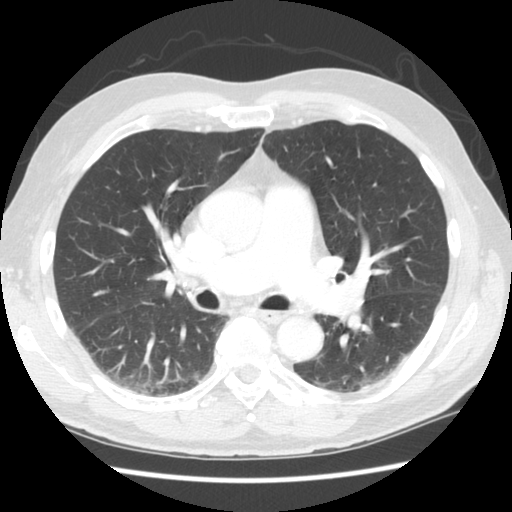
Axial slice 151 of 258 of a chest CT (slice 1 is the lowest), reconstructed with the STANDARD kernel at 120 kVp; 2.50 mm slice thickness and 340 mm image width.
No nodule of 3 mm or larger was outlined by any of the four readers on this slice.